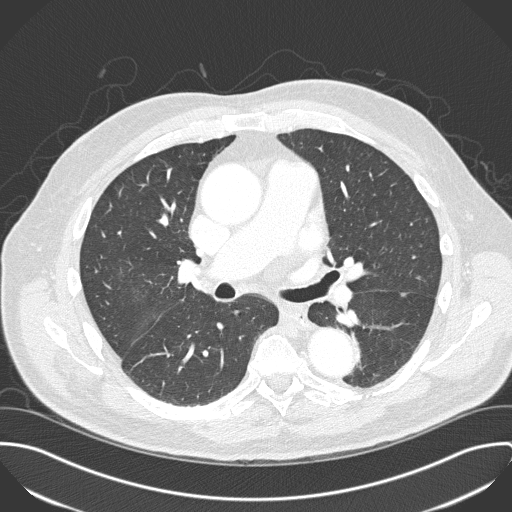
Axial chest CT slice 189 of 330 (counted from the lowest slice); 1.00 mm thick, image width 390 mm. Pulmonary nodule at left=400, top=292, right=407, bottom=298 (box = the union of the readers' outlines on this slice), outlined by three of the four readers; longest diameter on this slice 4.9–5.5 mm across the three outlines. Ratings across the readers, for the whole nodule: texture from 4/5 to 5/5 (solid) across the three readers; margin from 2/5 to 5/5 (circumscribed) across the three readers; sphericity from 2/5 to 4/5 across the three readers; calcification absent from all three readers; internal structure soft tissue, all three readers agreeing; subtlety rated between 2 and 3 out of 5 by the three readers; malignancy likelihood from 1/5 to 3/5 across the three readers. Scale key (1–5): texture non-solid→solid, margin indistinct→circumscribed, sphericity linear→round, subtlety extremely subtle→obvious, malignancy likelihood highly unlikely→highly suspicious of cancer. Box edges are in pixels from the top-left corner of the image.
Acquired at 120 kVp and reconstructed with the B45f kernel.